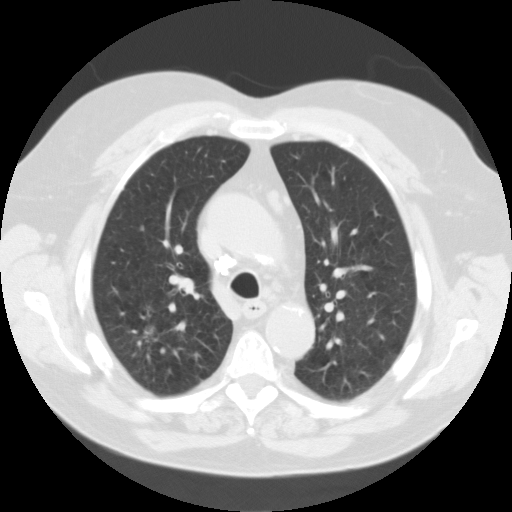
Axial chest CT slice 83 of 115 (counted from the lowest slice); 3.00 mm thick, image width 369 mm. Pulmonary nodule at left=139, top=225, right=144, bottom=231 (box = that reader's outline on this slice), outlined by one of the four readers; longest diameter on this slice 4.8 mm. That reader's ratings, for the whole nodule: texture 3/5 (part-solid); margin 3/5; sphericity 2/5; calcification absent; internal structure soft tissue; subtlety 3/5; malignancy likelihood 2/5. Scale key (1–5): texture non-solid→solid, margin indistinct→circumscribed, sphericity linear→round, subtlety extremely subtle→obvious, malignancy likelihood highly unlikely→highly suspicious of cancer. Box edges are in pixels from the top-left corner of the image.
Tube voltage 135 kVp; convolution kernel FC01.